One axial slice (284 of 417, counting up from the lowest) of a chest CT acquired at 120 kVp with the STANDARD kernel; the image is 360 mm wide and the slice is 1.25 mm thick.
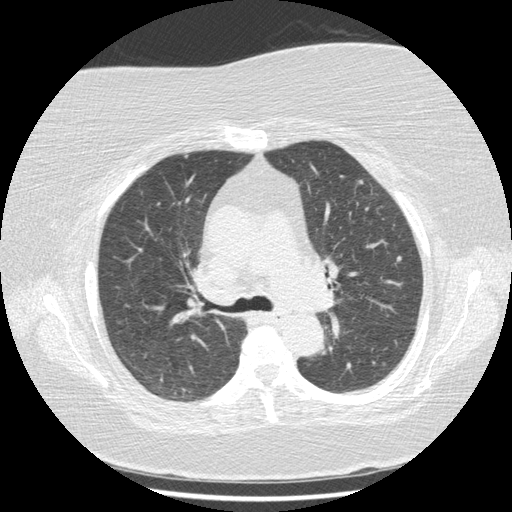
Two pulmonary nodules on this slice, listed from the image's left to its right. (1) Pulmonary nodule at left=184, top=155, right=189, bottom=159 (box = that reader's outline on this slice), outlined by one of the four readers; longest diameter on this slice 4.0 mm. That reader's ratings, for the whole nodule: texture 5/5 (solid); margin 5/5 (circumscribed); sphericity 4/5; calcification absent; internal structure soft tissue; subtlety 5/5; malignancy likelihood 3/5. (2) Pulmonary nodule outlined by three of the four readers; box left=395, top=255, right=402, bottom=262 (the union of the readers' outlines on this slice); median longest diameter on this slice 5.5 mm (readers' outlines 5.1–6.0 mm). Median ratings and the readers' spread, for the whole nodule: texture 5/5 (solid) at the median of three readers, spread 4/5 to 5/5 (solid); margin 4/5 at the median of three readers, spread 4/5 to 5/5 (circumscribed); sphericity 4/5 at the median of three readers, spread 4/5 to 5/5 (round); calcification absent, all three readers agreeing; internal structure soft tissue, all three readers agreeing; subtlety 4/5 at the median of three readers, spread 4–5; median malignancy likelihood 3/5 (readers ranged 2–3). Scale key (1–5): texture non-solid→solid, margin indistinct→circumscribed, sphericity linear→round, subtlety extremely subtle→obvious, malignancy likelihood highly unlikely→highly suspicious of cancer. Box edges are in pixels from the top-left corner of the image.